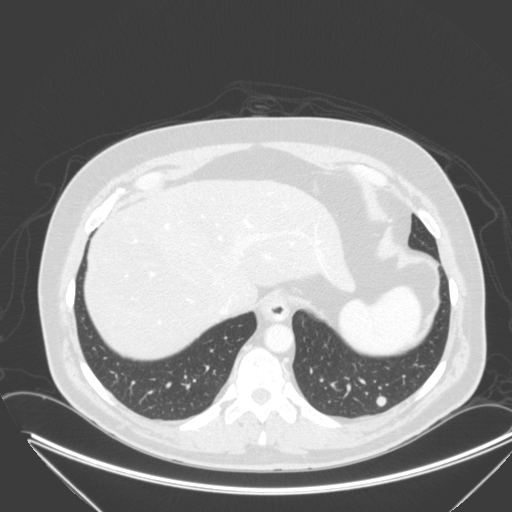
This is axial slice 75 of 315 (slice 1 is the lowest) of a chest CT; the image is 425 mm wide and the slice is 2.00 mm thick. Pulmonary nodule, outlined by all four readers. Box on this slice left=376, top=396, right=387, bottom=407, the union of the readers' outlines on this slice; median longest diameter on this slice 9.5 mm (readers' outlines 9.0–10.0 mm). Ratings, median across the readers with their spread, for the whole nodule: texture 5/5 (solid) from all four readers; median margin 5/5 (circumscribed) (readers ranged 4/5 to 5/5 (circumscribed)); median sphericity 5/5 (round) (readers ranged 3/5 (ovoid) to 5/5 (round)); calcification absent from all four readers; internal structure soft tissue, all four readers agreeing; median subtlety 4.5/5 (readers ranged 4–5); malignancy likelihood 3.5/5 at the median of four readers, spread 3–4. Scale key (1–5): texture non-solid→solid, margin indistinct→circumscribed, sphericity linear→round, subtlety extremely subtle→obvious, malignancy likelihood highly unlikely→highly suspicious of cancer. Box edges are in pixels from the top-left corner of the image.
Tube voltage 120 kVp; convolution kernel B.